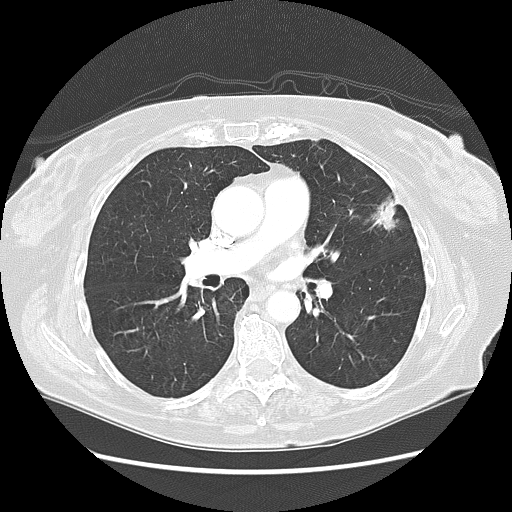
One axial slice (62 of 125, counting up from the lowest) of a chest CT acquired at 120 kVp with the LUNG kernel; the image is 360 mm wide and the slice is 2.50 mm thick.
Pulmonary nodule outlined by all four readers; box left=366, top=194, right=399, bottom=231 (the union of the readers' outlines on this slice); longest diameter on this slice 24.2 mm on average over the four outlines (22.5–26.4 mm). The readers' prevailing ratings and who disagreed, for the whole nodule: most readers (three of four) put texture at 5/5 (solid), others 3/5 (part-solid) (one); margin split among the readers: 1/5 (indistinct) (two), 3/5 (two); sphericity 4/5 by two of four readers; the rest gave 2/5 (one), 3/5 (ovoid) (one); calcification absent from all four readers; internal structure soft tissue, all four readers agreeing; subtlety 5/5, all four readers agreeing; malignancy likelihood 5/5 by three of four readers; the rest gave 3/5 (one). Scale key (1–5): texture non-solid→solid, margin indistinct→circumscribed, sphericity linear→round, subtlety extremely subtle→obvious, malignancy likelihood highly unlikely→highly suspicious of cancer. Box edges are in pixels from the top-left corner of the image.